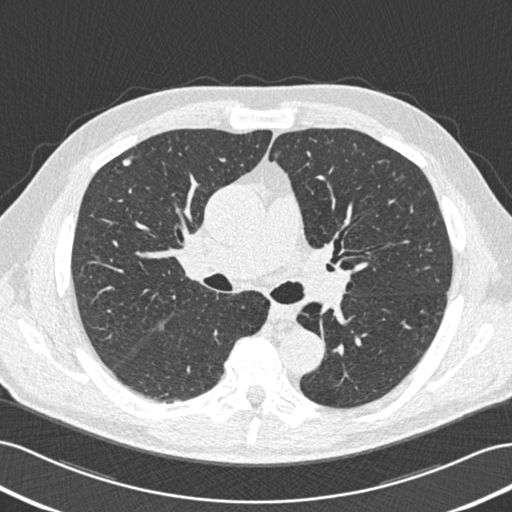
Chest CT, axial plane, 120 kVp, kernel B30f. Slice 311/506 from the bottom of the scan; thickness 0.75 mm; image width 358 mm.
Pulmonary nodule at left=122, top=158, right=131, bottom=166 (box = the union of the readers' outlines on this slice), outlined by all four readers; median longest diameter on this slice 6.7 mm (readers' outlines 5.0–7.4 mm). Median ratings and the readers' spread, for the whole nodule: texture 5/5 (solid), all four readers agreeing; median margin 4/5 (readers ranged 2/5 to 5/5 (circumscribed)); median sphericity 3.5/5 (readers ranged 3/5 (ovoid) to 5/5 (round)); calcification absent from all four readers; internal structure soft tissue, all four readers agreeing; subtlety 3.5/5 at the median of four readers, spread 3–4; malignancy likelihood 2.5/5 at the median of four readers, spread 1–3. Scale key (1–5): texture non-solid→solid, margin indistinct→circumscribed, sphericity linear→round, subtlety extremely subtle→obvious, malignancy likelihood highly unlikely→highly suspicious of cancer. Box edges are in pixels from the top-left corner of the image.